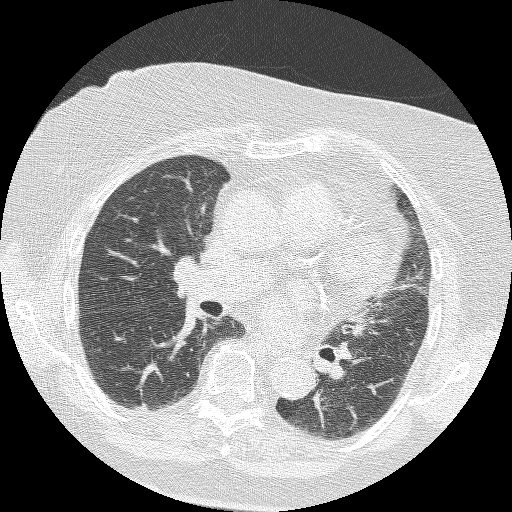
One axial slice (146 of 235, counting up from the lowest) of a chest CT acquired at 120 kVp with the BONE kernel; the image is 320 mm wide and the slice is 1.25 mm thick.
Pulmonary nodule, outlined by two of the four readers, one of them on this slice. Box on this slice left=136, top=402, right=150, bottom=413, the one reader's outline on this slice; longest diameter on this slice 9.3 mm. The readers' ratings, as ranges where they differ, for the whole nodule: texture 5/5 (solid) from both readers; margin from 2/5 to 5/5 (circumscribed) across the two readers; sphericity from 1/5 (linear) to 2/5 across the two readers; calcification absent from both readers; internal structure soft tissue, both readers agreeing; subtlety 5/5 from both readers; malignancy likelihood 3/5, both readers agreeing. Scale key (1–5): texture non-solid→solid, margin indistinct→circumscribed, sphericity linear→round, subtlety extremely subtle→obvious, malignancy likelihood highly unlikely→highly suspicious of cancer. Box edges are in pixels from the top-left corner of the image.